Axial chest CT slice 199 of 383 (counted from the lowest slice); tube voltage 120 kVp, convolution kernel B45f; slices 1.00 mm thick, image width 340 mm.
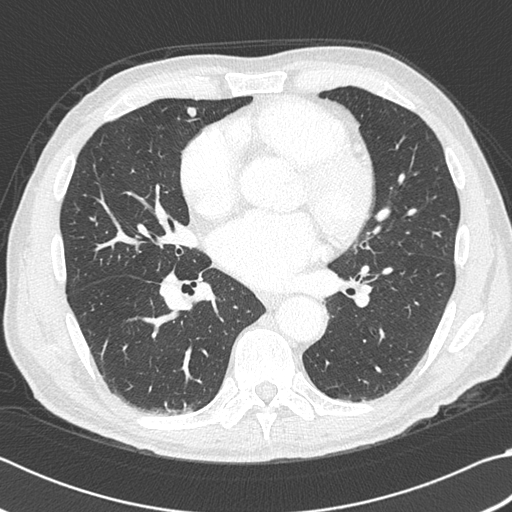
Pulmonary nodule outlined by all four readers; box left=187, top=107, right=197, bottom=118 (the union of the readers' outlines on this slice); longest diameter on this slice 7.4–8.1 mm across the four outlines. Ratings across the readers, for the whole nodule: texture 5/5 (solid) from all four readers; margin 5/5 (circumscribed), all four readers agreeing; sphericity from 3/5 (ovoid) to 5/5 (round) across the four readers; calcification: absent (three), solid calcification (one); internal structure soft tissue, all four readers agreeing; subtlety rated between 4 and 5 out of 5 by the four readers; malignancy likelihood rated between 1 and 4 out of 5 by the four readers. Scale key (1–5): texture non-solid→solid, margin indistinct→circumscribed, sphericity linear→round, subtlety extremely subtle→obvious, malignancy likelihood highly unlikely→highly suspicious of cancer. Box edges are in pixels from the top-left corner of the image.